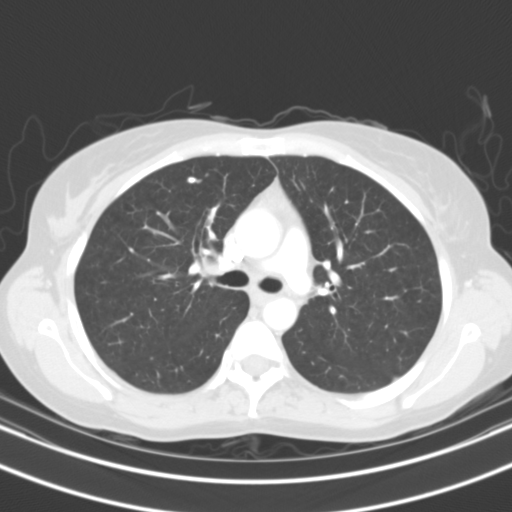
One axial slice (74 of 108, counting up from the lowest) of a chest CT acquired at 130 kVp with the B31s kernel; the image is 322 mm wide and the slice is 3.00 mm thick.
Pulmonary nodule at left=187, top=176, right=198, bottom=184 (box = the union of the readers' outlines on this slice), outlined by three of the four readers; median longest diameter on this slice 5.4 mm (readers' outlines 5.1–7.0 mm). Ratings, median across the readers with their spread, for the whole nodule: texture 5/5 (solid), all three readers agreeing; margin 5/5 (circumscribed) at the median of three readers, spread 4/5 to 5/5 (circumscribed); sphericity 4/5 at the median of three readers, spread 3/5 (ovoid) to 5/5 (round); calcification solid calcification from all three readers; internal structure soft tissue from all three readers; median subtlety 3/5 (readers ranged 3–5); malignancy likelihood 1/5, all three readers agreeing. Scale key (1–5): texture non-solid→solid, margin indistinct→circumscribed, sphericity linear→round, subtlety extremely subtle→obvious, malignancy likelihood highly unlikely→highly suspicious of cancer. Box edges are in pixels from the top-left corner of the image.